One axial slice (294 of 535, counting up from the lowest) of a chest CT acquired at 120 kVp with the STANDARD kernel; the image is 340 mm wide and the slice is 1.25 mm thick.
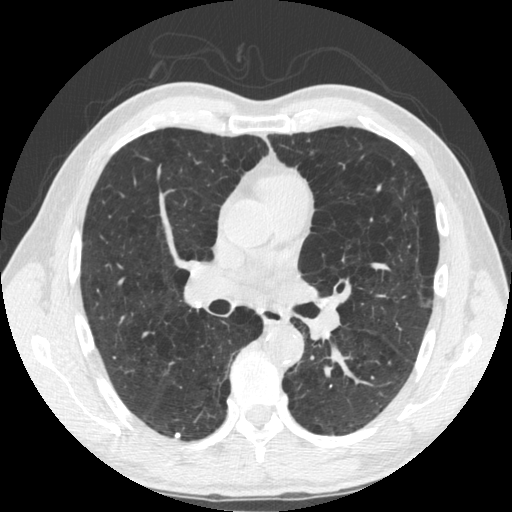
Pulmonary nodule outlined by two of the four readers; box left=174, top=433, right=180, bottom=439 (the union of the readers' outlines on this slice); median longest diameter on this slice 4.3 mm (readers' outlines 3.3–5.2 mm). Median ratings and the readers' spread, for the whole nodule: texture 5/5 (solid), both readers agreeing; median margin 4.5/5 (readers ranged 4/5 to 5/5 (circumscribed)); sphericity 5/5 (round), both readers agreeing; calcification solid calcification, both readers agreeing; internal structure soft tissue, both readers agreeing; subtlety 4.5/5 at the median of two readers, spread 4–5; malignancy likelihood 1/5 from both readers. Scale key (1–5): texture non-solid→solid, margin indistinct→circumscribed, sphericity linear→round, subtlety extremely subtle→obvious, malignancy likelihood highly unlikely→highly suspicious of cancer. Box edges are in pixels from the top-left corner of the image.